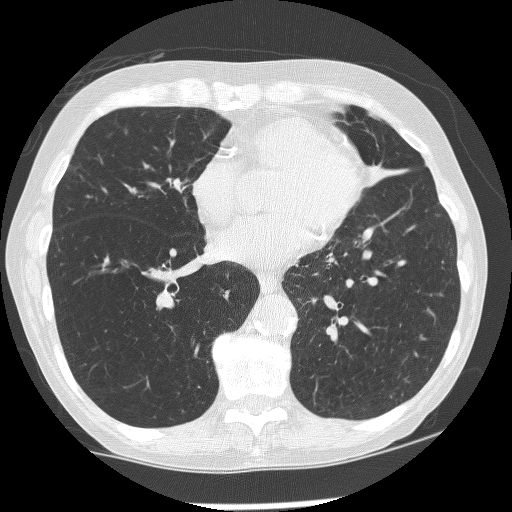
One axial slice (111 of 267, counting up from the lowest) of a chest CT acquired at 120 kVp with the BONE kernel; the image is 305 mm wide and the slice is 1.25 mm thick.
The readers outlined no nodule of 3 mm or more on this slice.